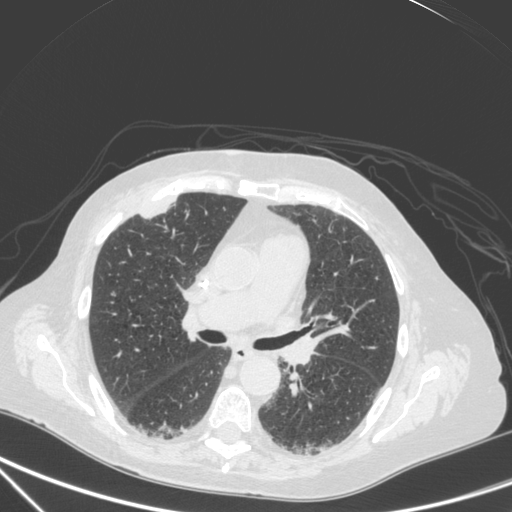
Axial slice 191 of 350 of a chest CT (slice 1 is the lowest), reconstructed with the C kernel at 120 kVp; 1.50 mm slice thickness and 371 mm image width.
Pulmonary nodule at left=140, top=200, right=176, bottom=219 (box = that reader's outline on this slice), outlined by one of the four readers; longest diameter on this slice 28.3 mm. That reader's ratings, for the whole nodule: texture 5/5 (solid); margin 4/5; sphericity 2/5; calcification absent; internal structure soft tissue; subtlety 5/5; malignancy likelihood 4/5. Scale key (1–5): texture non-solid→solid, margin indistinct→circumscribed, sphericity linear→round, subtlety extremely subtle→obvious, malignancy likelihood highly unlikely→highly suspicious of cancer. Box edges are in pixels from the top-left corner of the image.